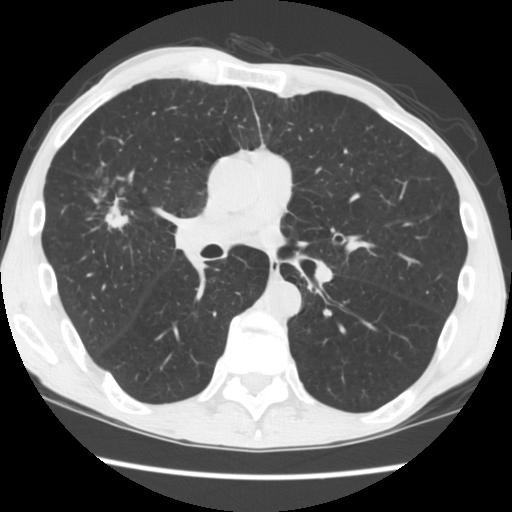
One axial slice (95 of 181, counting up from the lowest) of a chest CT acquired at 120 kVp with the STANDARD kernel; the image is 330 mm wide and the slice is 2.50 mm thick.
Pulmonary nodule outlined by all four readers; box left=88, top=177, right=131, bottom=234 (the union of the readers' outlines on this slice); longest diameter on this slice 25.9 mm on average over the four outlines (19.5–38.2 mm). The readers' prevailing ratings and who disagreed, for the whole nodule: texture 4/5 by three of four readers; the rest gave 5/5 (solid) (one); margin 3/5 by two of four readers; the rest gave 2/5 (one), 4/5 (one); sphericity split among the readers: 2/5 (one), 3/5 (ovoid) (one), 4/5 (one), 5/5 (round) (one); calcification absent from all four readers; internal structure soft tissue from all four readers; subtlety 5/5, all four readers agreeing; malignancy likelihood 5/5 from all four readers. Scale key (1–5): texture non-solid→solid, margin indistinct→circumscribed, sphericity linear→round, subtlety extremely subtle→obvious, malignancy likelihood highly unlikely→highly suspicious of cancer. Box edges are in pixels from the top-left corner of the image.